One axial slice (147 of 193, counting up from the lowest) of a chest CT acquired at 120 kVp with the B30f kernel; the image is 280 mm wide and the slice is 2.00 mm thick.
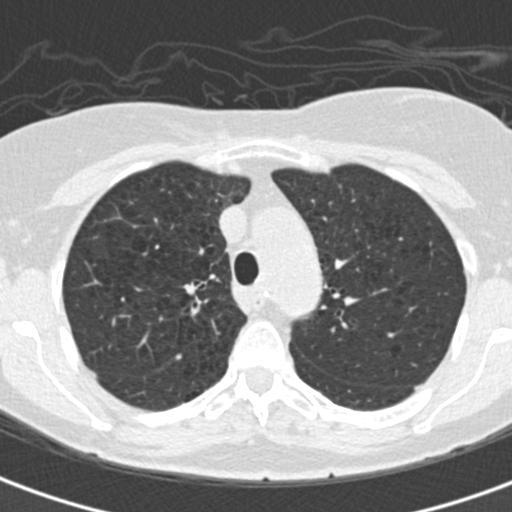
Pulmonary nodule, outlined by two of the four readers, one of them on this slice. Box on this slice left=112, top=212, right=117, bottom=217, the one reader's outline on this slice; longest diameter on this slice 3.5 mm. Ratings across the readers, for the whole nodule: texture 1/5 (non-solid) from both readers; margin 2/5, both readers agreeing; sphericity 5/5 (round) from both readers; calcification absent from both readers; internal structure soft tissue from both readers; subtlety 1–2/5 (the readers disagree); malignancy likelihood 2/5, both readers agreeing. Scale key (1–5): texture non-solid→solid, margin indistinct→circumscribed, sphericity linear→round, subtlety extremely subtle→obvious, malignancy likelihood highly unlikely→highly suspicious of cancer. Box edges are in pixels from the top-left corner of the image.